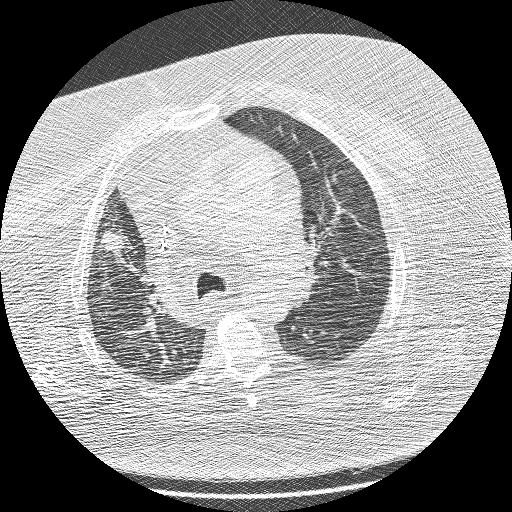
Chest CT, axial plane, 120 kVp, kernel BONE. Slice 138/208 from the bottom of the scan; thickness 1.25 mm; image width 370 mm.
Pulmonary nodule, outlined by all four readers. Box on this slice left=99, top=228, right=130, bottom=256, the union of the readers' outlines on this slice; longest diameter on this slice 21.0 mm on average over the four outlines (18.8–23.1 mm). The readers' prevailing ratings and who disagreed, for the whole nodule: texture 5/5 (solid), all four readers agreeing; margin 3/5 by three of four readers; the rest gave 1/5 (indistinct) (one); most readers (three of four) put sphericity at 3/5 (ovoid), others 4/5 (one); calcification absent, all four readers agreeing; internal structure soft tissue, all four readers agreeing; subtlety 5/5 from all four readers; malignancy likelihood 5/5 from all four readers. Scale key (1–5): texture non-solid→solid, margin indistinct→circumscribed, sphericity linear→round, subtlety extremely subtle→obvious, malignancy likelihood highly unlikely→highly suspicious of cancer. Box edges are in pixels from the top-left corner of the image.